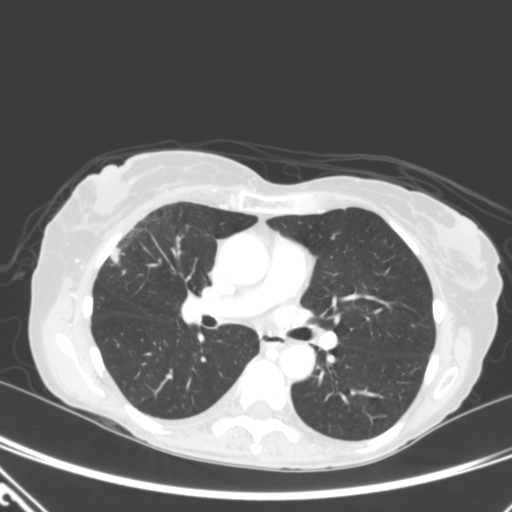
Axial chest CT slice 187 of 320 (counted from the lowest slice); 2.00 mm thick, image width 339 mm. Pulmonary nodule outlined by all four readers; box left=110, top=247, right=121, bottom=264 (the union of the readers' outlines on this slice); longest diameter on this slice 7.7–11.3 mm across the four outlines. Ratings across the readers, for the whole nodule: texture 5/5 (solid), all four readers agreeing; margin from 3/5 to 5/5 (circumscribed) across the four readers; sphericity from 3/5 (ovoid) to 5/5 (round) across the four readers; calcification absent from all four readers; internal structure soft tissue from all four readers; subtlety 5/5, all four readers agreeing; malignancy likelihood rated between 2 and 5 out of 5 by the four readers. Scale key (1–5): texture non-solid→solid, margin indistinct→circumscribed, sphericity linear→round, subtlety extremely subtle→obvious, malignancy likelihood highly unlikely→highly suspicious of cancer. Box edges are in pixels from the top-left corner of the image.
Tube voltage 120 kVp; convolution kernel B.